One axial slice (228 of 497, counting up from the lowest) of a chest CT acquired at 120 kVp with the STANDARD kernel; the image is 360 mm wide and the slice is 1.25 mm thick.
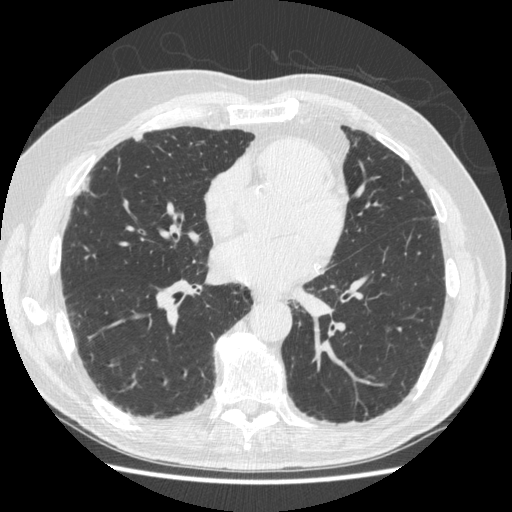
Pulmonary nodule, outlined by all four readers, one of them on this slice. Box on this slice left=133, top=132, right=144, bottom=142, the one reader's outline on this slice; longest diameter on this slice 8.6 mm. The readers' ratings, as ranges where they differ, for the whole nodule: texture from 1/5 (non-solid) to 5/5 (solid) across the four readers; margin from 2/5 to 4/5 across the four readers; sphericity from 3/5 (ovoid) to 5/5 (round) across the four readers; calcification absent, all four readers agreeing; internal structure soft tissue from all four readers; subtlety 1–5/5 (the readers disagree); malignancy likelihood from 2/5 to 4/5 across the four readers. Scale key (1–5): texture non-solid→solid, margin indistinct→circumscribed, sphericity linear→round, subtlety extremely subtle→obvious, malignancy likelihood highly unlikely→highly suspicious of cancer. Box edges are in pixels from the top-left corner of the image.